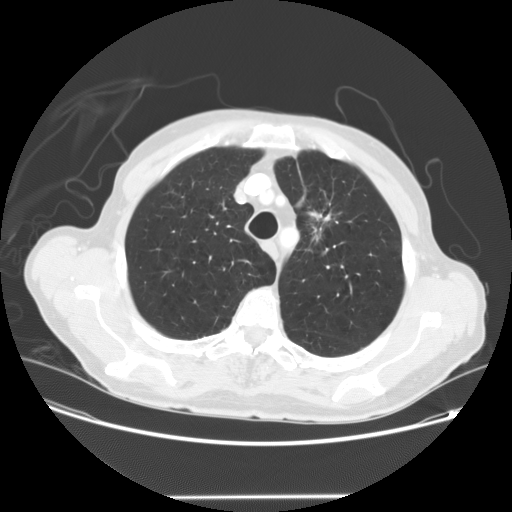
Axial slice 120 of 147 of a chest CT (slice 1 is the lowest), reconstructed with the STANDARD kernel at 120 kVp; 2.50 mm slice thickness and 400 mm image width.
Pulmonary nodule at left=304, top=209, right=332, bottom=247 (box = the union of the readers' outlines on this slice), outlined by all four readers, two of them on this slice; median longest diameter on this slice 31.2 mm (readers' outlines 30.8–31.5 mm). Ratings, median across the readers with their spread, for the whole nodule: median texture 4/5 (readers ranged 3/5 (part-solid) to 5/5 (solid)); margin 3.5/5 at the median of four readers, spread 2/5 to 5/5 (circumscribed); sphericity 3/5 (ovoid) from all four readers; calcification absent, all four readers agreeing; internal structure soft tissue, all four readers agreeing; median subtlety 5/5 (readers ranged 4–5); malignancy likelihood 4.5/5 at the median of four readers, spread 3–5. Scale key (1–5): texture non-solid→solid, margin indistinct→circumscribed, sphericity linear→round, subtlety extremely subtle→obvious, malignancy likelihood highly unlikely→highly suspicious of cancer. Box edges are in pixels from the top-left corner of the image.